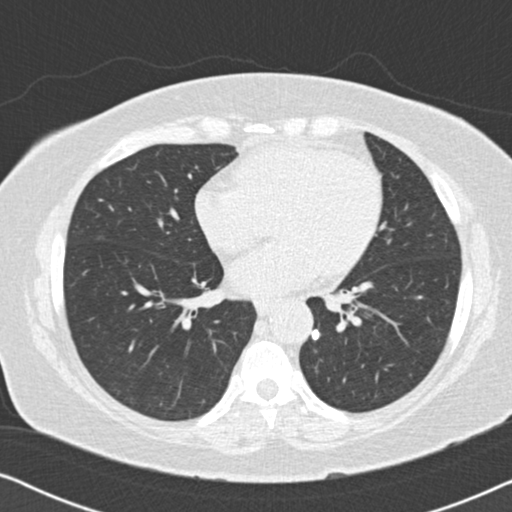
Axial chest CT slice 93 of 177 (counted from the lowest slice); 2.00 mm thick, image width 329 mm. Pulmonary nodule outlined by two of the four readers; box left=313, top=331, right=318, bottom=339 (the union of the readers' outlines on this slice); longest diameter on this slice 5.3 mm on average over the two outlines (5.3 mm). Ratings, by the readers' most common answer with dissent counted, for the whole nodule: texture 5/5 (solid), both readers agreeing; margin 5/5 (circumscribed), both readers agreeing; sphericity 5/5 (round), both readers agreeing; calcification solid calcification, both readers agreeing; internal structure soft tissue, both readers agreeing; subtlety split among the readers: 4/5 (one), 5/5 (one); malignancy likelihood 1/5 from both readers. Scale key (1–5): texture non-solid→solid, margin indistinct→circumscribed, sphericity linear→round, subtlety extremely subtle→obvious, malignancy likelihood highly unlikely→highly suspicious of cancer. Box edges are in pixels from the top-left corner of the image.
Scan settings: 120 kVp, B30f reconstruction kernel.